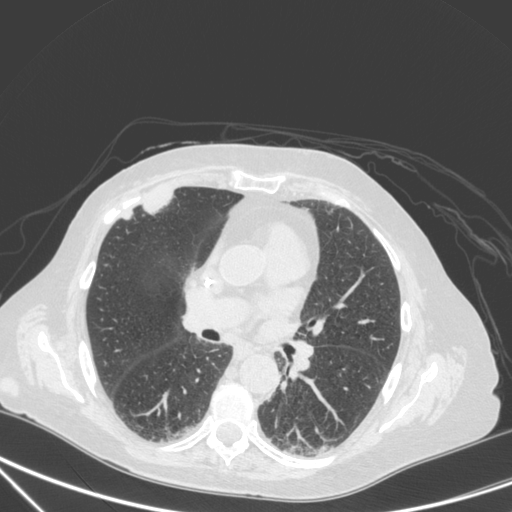
Slice 179/350 of a chest CT, counting up from the lowest; image width 371 mm, slice thickness 1.50 mm. Two pulmonary nodules are outlined on this slice; from the image's left to its right: (1) Pulmonary nodule outlined by one of the four readers; box left=124, top=212, right=133, bottom=219 (that reader's outline on this slice); longest diameter on this slice 8.3 mm. That reader's ratings, for the whole nodule: texture 5/5 (solid); margin 4/5; sphericity 4/5; calcification absent; internal structure soft tissue; subtlety 5/5; malignancy likelihood 4/5. (2) Pulmonary nodule at left=143, top=192, right=173, bottom=214 (box = that reader's outline on this slice), outlined by one of the four readers; longest diameter on this slice 24.5 mm. Ratings by that reader, for the whole nodule: texture 5/5 (solid); margin 4/5; sphericity 2/5; calcification absent; internal structure soft tissue; subtlety 5/5; malignancy likelihood 4/5. Scale key (1–5): texture non-solid→solid, margin indistinct→circumscribed, sphericity linear→round, subtlety extremely subtle→obvious, malignancy likelihood highly unlikely→highly suspicious of cancer. Box edges are in pixels from the top-left corner of the image.
Acquired at 120 kVp and reconstructed with the C kernel.